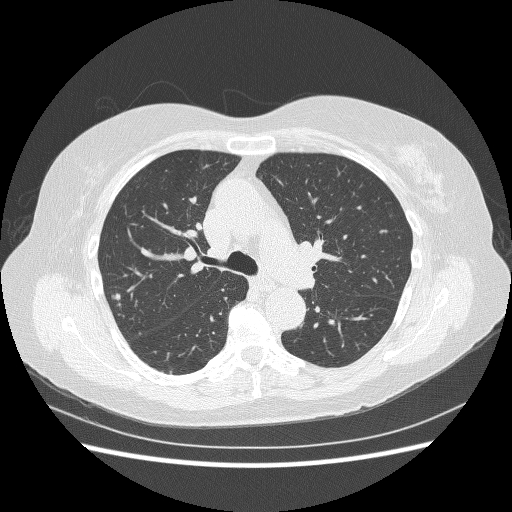
One axial slice (163 of 240, counting up from the lowest) of a chest CT acquired at 120 kVp with the BONE kernel; the image is 360 mm wide and the slice is 1.25 mm thick.
Pulmonary nodule, outlined by one of the four readers. Box on this slice left=114, top=293, right=120, bottom=300, that reader's outline on this slice; longest diameter on this slice 5.7 mm. Ratings by that reader, for the whole nodule: texture 5/5 (solid); margin 5/5 (circumscribed); sphericity 4/5; calcification absent; internal structure soft tissue; subtlety 4/5; malignancy likelihood 2/5. Scale key (1–5): texture non-solid→solid, margin indistinct→circumscribed, sphericity linear→round, subtlety extremely subtle→obvious, malignancy likelihood highly unlikely→highly suspicious of cancer. Box edges are in pixels from the top-left corner of the image.